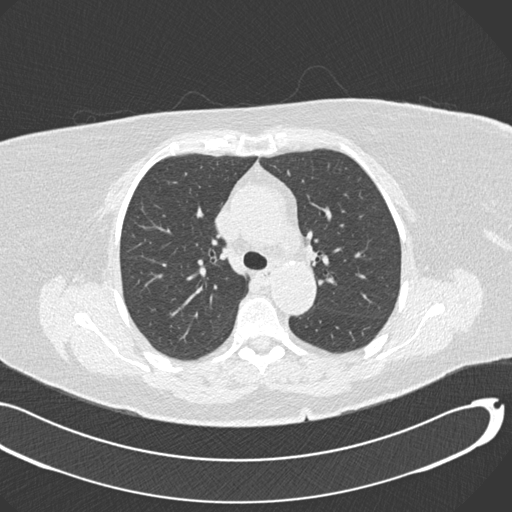
This is axial slice 117 of 177 (slice 1 is the lowest) of a chest CT; the image is 380 mm wide and the slice is 2.00 mm thick. No nodule 3 mm or larger was outlined here by any reader.
Tube voltage 120 kVp; convolution kernel B30f.